One axial slice (64 of 128, counting up from the lowest) of a chest CT acquired at 120 kVp with the STANDARD kernel; the image is 380 mm wide and the slice is 2.50 mm thick.
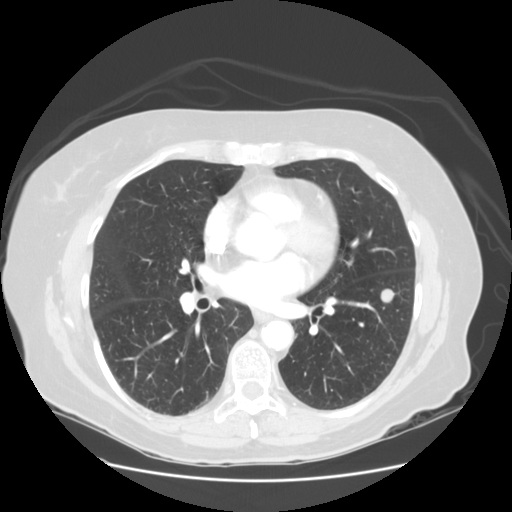
Pulmonary nodule, outlined by all four readers. Box on this slice left=379, top=288, right=395, bottom=303, the union of the readers' outlines on this slice; median longest diameter on this slice 11.6 mm (readers' outlines 11.6–12.4 mm). Median ratings and the readers' spread, for the whole nodule: texture 5/5 (solid), all four readers agreeing; median margin 5/5 (circumscribed) (readers ranged 4/5 to 5/5 (circumscribed)); sphericity 5/5 (round) at the median of four readers, spread 4/5 to 5/5 (round); calcification absent, all four readers agreeing; internal structure soft tissue, all four readers agreeing; median subtlety 4.5/5 (readers ranged 3–5); malignancy likelihood 3.5/5 at the median of four readers, spread 2–5. Scale key (1–5): texture non-solid→solid, margin indistinct→circumscribed, sphericity linear→round, subtlety extremely subtle→obvious, malignancy likelihood highly unlikely→highly suspicious of cancer. Box edges are in pixels from the top-left corner of the image.